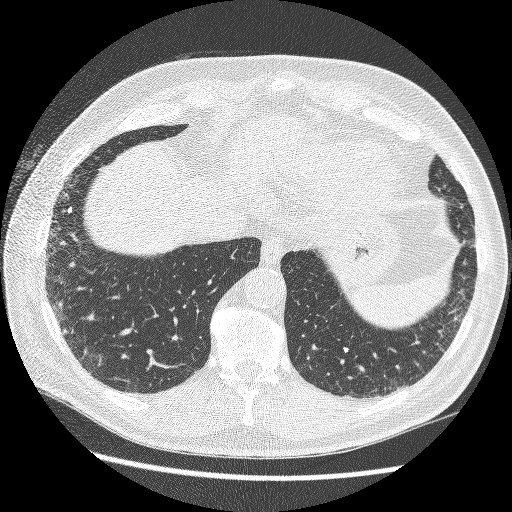
Chest CT, axial plane, 120 kVp, kernel BONE. Slice 70/264 from the bottom of the scan; thickness 1.25 mm; image width 360 mm.
Three pulmonary nodules are outlined on this slice; from the image's left to its right: (1) Pulmonary nodule outlined by all four readers, three of them on this slice; box left=63, top=329, right=68, bottom=334 (the union of the readers' outlines on this slice); median longest diameter on this slice 4.0 mm (readers' outlines 3.0–5.0 mm). Ratings, median across the readers with their spread, for the whole nodule: texture 5/5 (solid) from all four readers; margin 5/5 (circumscribed), all four readers agreeing; median sphericity 4.5/5 (readers ranged 4/5 to 5/5 (round)); calcification solid calcification from all four readers; internal structure soft tissue, all four readers agreeing; subtlety 3/5 at the median of four readers, spread 3–5; malignancy likelihood 1/5, all four readers agreeing. (2) Pulmonary nodule at left=67, top=207, right=72, bottom=213 (box = the union of the readers' outlines on this slice), outlined by all four readers; median longest diameter on this slice 5.1 mm (readers' outlines 5.1 mm). Median ratings and the readers' spread, for the whole nodule: texture 5/5 (solid), all four readers agreeing; median margin 5/5 (circumscribed) (readers ranged 4/5 to 5/5 (circumscribed)); median sphericity 3/5 (ovoid) (readers ranged 2/5 to 5/5 (round)); calcification: solid calcification (three), absent (one); internal structure soft tissue, all four readers agreeing; median subtlety 3/5 (readers ranged 1–5); malignancy likelihood 1/5 from all four readers. (3) Pulmonary nodule at left=343, top=347, right=349, bottom=353 (box = the union of the readers' outlines on this slice), outlined by three of the four readers; longest diameter on this slice 4.7 mm on average over the three outlines (4.1–5.5 mm). Ratings, by the readers' most common answer with dissent counted, for the whole nodule: texture 5/5 (solid), all three readers agreeing; margin 5/5 (circumscribed) from all three readers; sphericity split among the readers: 2/5 (one), 3/5 (ovoid) (one), 4/5 (one); calcification solid calcification, all three readers agreeing; internal structure soft tissue, all three readers agreeing; subtlety split among the readers: 1/5 (one), 2/5 (one), 3/5 (one); malignancy likelihood 1/5, all three readers agreeing. Scale key (1–5): texture non-solid→solid, margin indistinct→circumscribed, sphericity linear→round, subtlety extremely subtle→obvious, malignancy likelihood highly unlikely→highly suspicious of cancer. Box edges are in pixels from the top-left corner of the image.